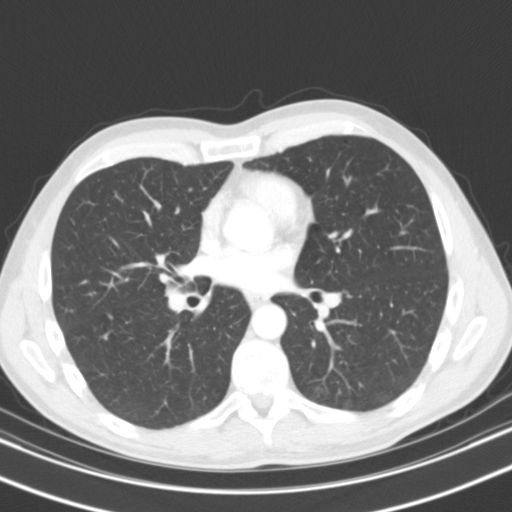
One axial slice (60 of 119, counting up from the lowest) of a chest CT acquired at 130 kVp with the B31s kernel; the image is 333 mm wide and the slice is 3.00 mm thick.
Pulmonary nodule, outlined by three of the four readers. Box on this slice left=107, top=313, right=114, bottom=320, the union of the readers' outlines on this slice; median longest diameter on this slice 4.7 mm (readers' outlines 4.2–6.0 mm). Ratings, median across the readers with their spread, for the whole nodule: texture 3/5 (part-solid) at the median of three readers, spread 1/5 (non-solid) to 5/5 (solid); median margin 3/5 (readers ranged 2/5 to 4/5); sphericity 3/5 (ovoid) at the median of three readers, spread 3/5 (ovoid) to 5/5 (round); calcification absent, all three readers agreeing; internal structure soft tissue from all three readers; subtlety 2/5 at the median of three readers, spread 1–4; median malignancy likelihood 2/5 (readers ranged 2–3). Scale key (1–5): texture non-solid→solid, margin indistinct→circumscribed, sphericity linear→round, subtlety extremely subtle→obvious, malignancy likelihood highly unlikely→highly suspicious of cancer. Box edges are in pixels from the top-left corner of the image.